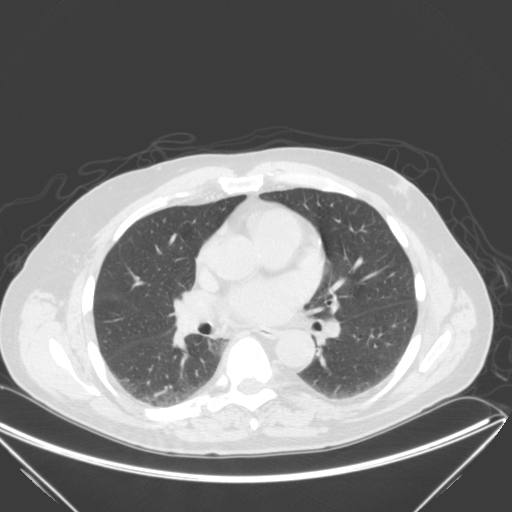
One axial slice (136 of 280, counting up from the lowest) of a chest CT acquired at 120 kVp with the B kernel; the image is 412 mm wide and the slice is 2.00 mm thick.
Pulmonary nodule, outlined by one of the four readers. Box on this slice left=135, top=276, right=140, bottom=282, that reader's outline on this slice; longest diameter on this slice 5.1 mm. That reader's ratings, for the whole nodule: texture 5/5 (solid); margin 5/5 (circumscribed); sphericity 5/5 (round); calcification absent; internal structure soft tissue; subtlety 5/5; malignancy likelihood 3/5. Scale key (1–5): texture non-solid→solid, margin indistinct→circumscribed, sphericity linear→round, subtlety extremely subtle→obvious, malignancy likelihood highly unlikely→highly suspicious of cancer. Box edges are in pixels from the top-left corner of the image.